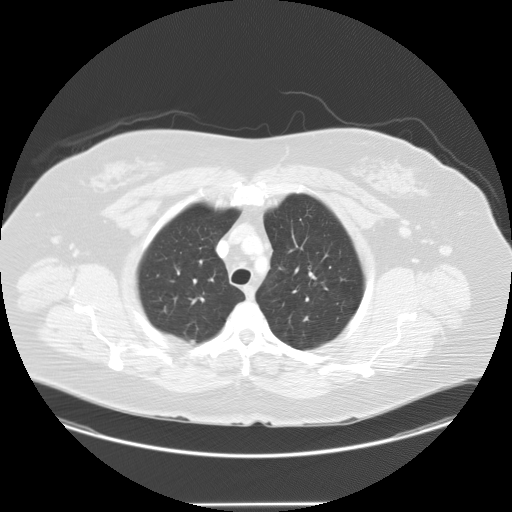
Axial chest CT slice 72 of 95 (counted from the lowest slice); tube voltage 120 kVp, convolution kernel STANDARD; slices 2.50 mm thick, image width 440 mm.
Pulmonary nodule outlined by one of the four readers; box left=188, top=340, right=195, bottom=345 (that reader's outline on this slice); longest diameter on this slice 6.9 mm. Ratings by that reader, for the whole nodule: texture 5/5 (solid); margin 5/5 (circumscribed); sphericity 5/5 (round); calcification absent; internal structure soft tissue; subtlety 2/5; malignancy likelihood 2/5. Scale key (1–5): texture non-solid→solid, margin indistinct→circumscribed, sphericity linear→round, subtlety extremely subtle→obvious, malignancy likelihood highly unlikely→highly suspicious of cancer. Box edges are in pixels from the top-left corner of the image.